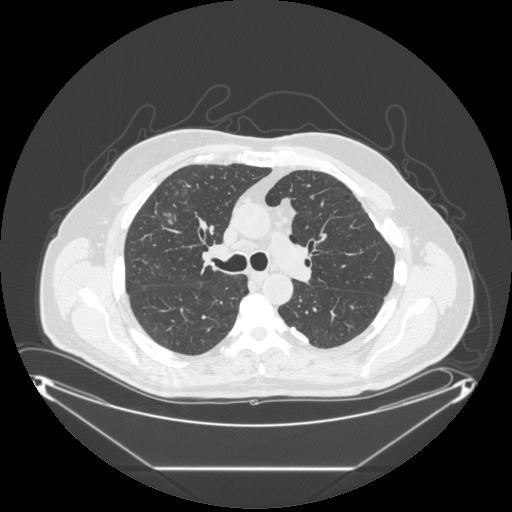
Axial chest CT slice 188 of 297 (counted from the lowest slice); tube voltage 120 kVp, convolution kernel STANDARD; slices 1.25 mm thick, image width 486 mm.
Pulmonary nodule at left=163, top=212, right=177, bottom=225 (box = the union of the readers' outlines on this slice), outlined by three of the four readers; longest diameter on this slice 13.1 mm on average over the three outlines (9.9–16.3 mm). Ratings, by the readers' most common answer with dissent counted, for the whole nodule: texture split among the readers: 1/5 (non-solid) (one), 3/5 (part-solid) (one), 5/5 (solid) (one); most readers (two of three) put margin at 2/5, others 4/5 (one); most readers (two of three) put sphericity at 5/5 (round), others 3/5 (ovoid) (one); calcification absent, all three readers agreeing; internal structure soft tissue from all three readers; subtlety split among the readers: 1/5 (one), 4/5 (one), 5/5 (one); malignancy likelihood split among the readers: 2/5 (one), 4/5 (one), 5/5 (one). Scale key (1–5): texture non-solid→solid, margin indistinct→circumscribed, sphericity linear→round, subtlety extremely subtle→obvious, malignancy likelihood highly unlikely→highly suspicious of cancer. Box edges are in pixels from the top-left corner of the image.